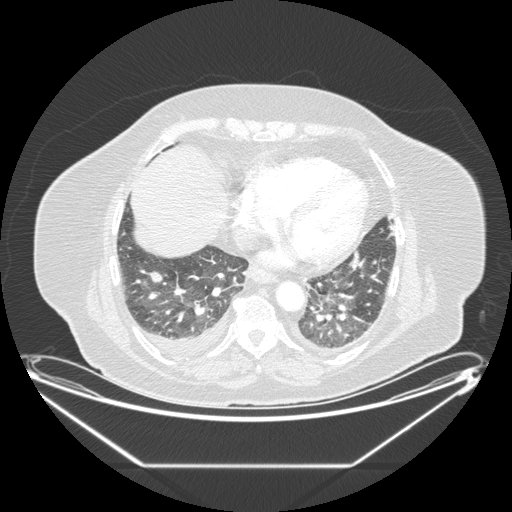
Chest CT, axial plane, 120 kVp, kernel STANDARD. Slice 60/206 from the bottom of the scan; thickness 1.25 mm; image width 460 mm.
Pulmonary nodule outlined by all four readers; box left=149, top=271, right=163, bottom=283 (the union of the readers' outlines on this slice); median longest diameter on this slice 12.7 mm (readers' outlines 10.2–14.2 mm). Median ratings and the readers' spread, for the whole nodule: texture 5/5 (solid) at the median of four readers, spread 4/5 to 5/5 (solid); margin 4/5 from all four readers; median sphericity 3/5 (ovoid) (readers ranged 3/5 (ovoid) to 5/5 (round)); calcification absent, all four readers agreeing; internal structure soft tissue from all four readers; subtlety 5/5 at the median of four readers, spread 4–5; malignancy likelihood 4.5/5 at the median of four readers, spread 3–5. Scale key (1–5): texture non-solid→solid, margin indistinct→circumscribed, sphericity linear→round, subtlety extremely subtle→obvious, malignancy likelihood highly unlikely→highly suspicious of cancer. Box edges are in pixels from the top-left corner of the image.